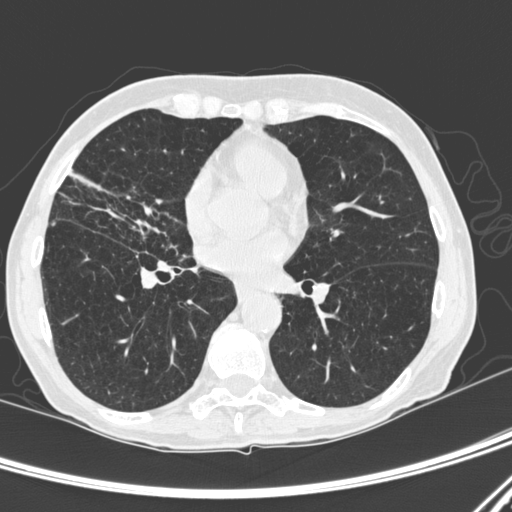
This is axial slice 139 of 300 (slice 1 is the lowest) of a chest CT; the image is 311 mm wide and the slice is 1.00 mm thick. Pulmonary nodule, outlined by two of the four readers. Box on this slice left=51, top=222, right=55, bottom=226, the union of the readers' outlines on this slice; longest diameter on this slice 3.1 mm on average over the two outlines (2.7–3.4 mm). Ratings, by the readers' most common answer with dissent counted, for the whole nodule: texture 5/5 (solid), both readers agreeing; margin 5/5 (circumscribed) from both readers; sphericity 4/5 from both readers; calcification split among the readers: absent (one), solid calcification (one); internal structure soft tissue, both readers agreeing; subtlety split among the readers: 4/5 (one), 5/5 (one); malignancy likelihood split among the readers: 1/5 (one), 2/5 (one). Scale key (1–5): texture non-solid→solid, margin indistinct→circumscribed, sphericity linear→round, subtlety extremely subtle→obvious, malignancy likelihood highly unlikely→highly suspicious of cancer. Box edges are in pixels from the top-left corner of the image.
Acquired at 120 kVp and reconstructed with the D kernel.